Chest CT, axial plane, 120 kVp, kernel B31f. Slice 118/137 from the bottom of the scan; thickness 5.00 mm; image width 354 mm.
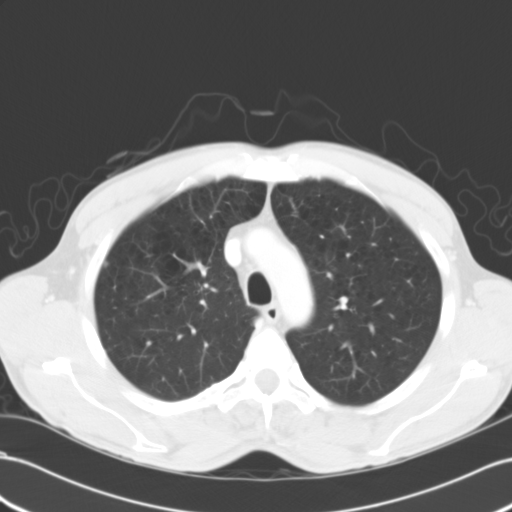
Pulmonary nodule, outlined by one of the four readers. Box on this slice left=105, top=261, right=108, bottom=266, that reader's outline on this slice; longest diameter on this slice 3.7 mm. Ratings by that reader, for the whole nodule: texture 5/5 (solid); margin 5/5 (circumscribed); sphericity 5/5 (round); calcification absent; internal structure soft tissue; subtlety 3/5; malignancy likelihood 2/5. Scale key (1–5): texture non-solid→solid, margin indistinct→circumscribed, sphericity linear→round, subtlety extremely subtle→obvious, malignancy likelihood highly unlikely→highly suspicious of cancer. Box edges are in pixels from the top-left corner of the image.